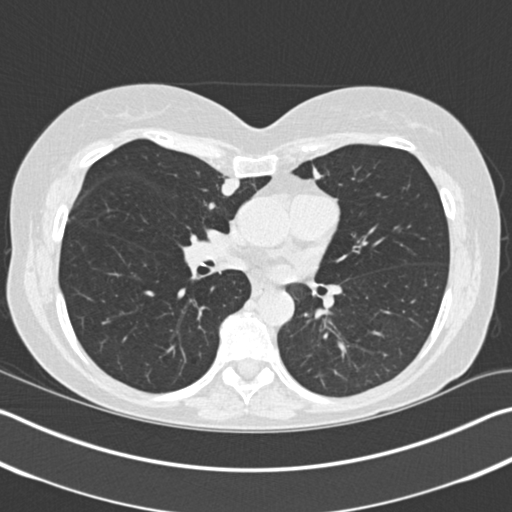
Chest CT, axial plane, 120 kVp, kernel B30f. Slice 96/183 from the bottom of the scan; thickness 2.00 mm; image width 340 mm.
Two pulmonary nodules on this slice, listed from the image's left to its right. (1) Pulmonary nodule at left=208, top=201, right=216, bottom=210 (box = the union of the readers' outlines on this slice), outlined by all four readers; median longest diameter on this slice 5.5 mm (readers' outlines 3.3–6.3 mm). Ratings, median across the readers with their spread, for the whole nodule: texture 5/5 (solid) from all four readers; margin 5/5 (circumscribed), all four readers agreeing; sphericity 4.5/5 at the median of four readers, spread 3/5 (ovoid) to 5/5 (round); calcification absent, all four readers agreeing; internal structure soft tissue, all four readers agreeing; median subtlety 3/5 (readers ranged 2–4); malignancy likelihood 3/5 at the median of four readers, spread 2–3. (2) Pulmonary nodule at left=221, top=178, right=240, bottom=197 (box = the union of the readers' outlines on this slice), outlined by all four readers; longest diameter on this slice 14.0 mm on average over the four outlines (12.5–14.7 mm). Ratings, by the readers' most common answer with dissent counted, for the whole nodule: texture 5/5 (solid) from all four readers; most readers (three of four) put margin at 5/5 (circumscribed), others 4/5 (one); sphericity 4/5 by three of four readers; the rest gave 3/5 (ovoid) (one); calcification absent from all four readers; internal structure soft tissue from all four readers; most readers (three of four) put subtlety at 5/5, others 4/5 (one); malignancy likelihood 5/5 by two of four readers; the rest gave 3/5 (one), 4/5 (one). Scale key (1–5): texture non-solid→solid, margin indistinct→circumscribed, sphericity linear→round, subtlety extremely subtle→obvious, malignancy likelihood highly unlikely→highly suspicious of cancer. Box edges are in pixels from the top-left corner of the image.